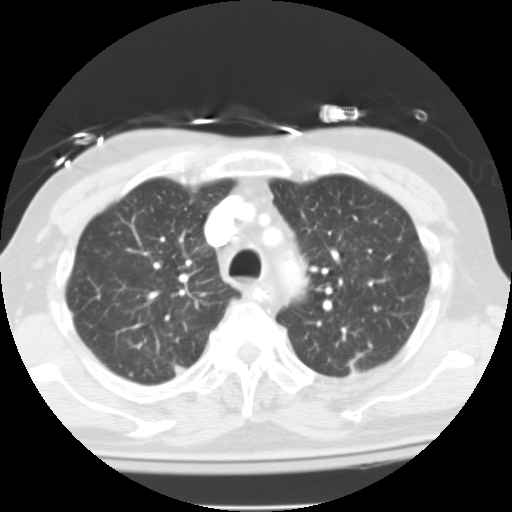
Chest CT, axial plane, 135 kVp, kernel FC10. Slice 97/125 from the bottom of the scan; thickness 3.00 mm; image width 322 mm.
Pulmonary nodule outlined by one of the four readers; box left=129, top=372, right=133, bottom=377 (that reader's outline on this slice); longest diameter on this slice 3.7 mm. Ratings by that reader, for the whole nodule: texture 3/5 (part-solid); margin 3/5; sphericity 4/5; calcification absent; internal structure soft tissue; subtlety 4/5; malignancy likelihood 3/5. Scale key (1–5): texture non-solid→solid, margin indistinct→circumscribed, sphericity linear→round, subtlety extremely subtle→obvious, malignancy likelihood highly unlikely→highly suspicious of cancer. Box edges are in pixels from the top-left corner of the image.